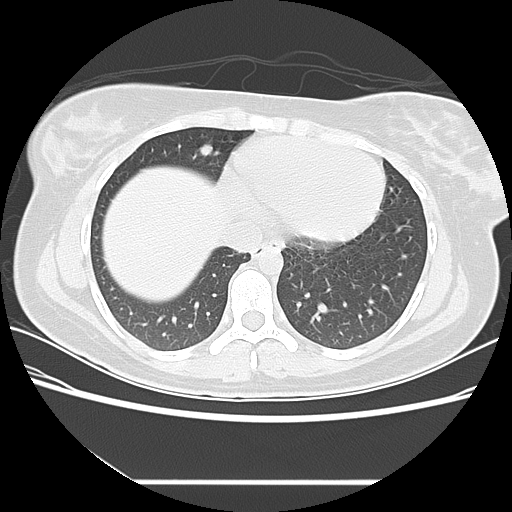
This is axial slice 41 of 109 (slice 1 is the lowest) of a chest CT; the image is 340 mm wide and the slice is 2.50 mm thick. Pulmonary nodule, outlined by all four readers. Box on this slice left=198, top=142, right=214, bottom=156, the union of the readers' outlines on this slice; longest diameter on this slice 9.2–11.0 mm across the four outlines. Ratings across the readers, for the whole nodule: texture from 4/5 to 5/5 (solid) across the four readers; margin from 3/5 to 4/5 across the four readers; sphericity from 3/5 (ovoid) to 5/5 (round) across the four readers; calcification absent, all four readers agreeing; internal structure soft tissue, all four readers agreeing; subtlety rated between 4 and 5 out of 5 by the four readers; malignancy likelihood rated between 3 and 4 out of 5 by the four readers. Scale key (1–5): texture non-solid→solid, margin indistinct→circumscribed, sphericity linear→round, subtlety extremely subtle→obvious, malignancy likelihood highly unlikely→highly suspicious of cancer. Box edges are in pixels from the top-left corner of the image.
Scan settings: 120 kVp, LUNG reconstruction kernel.